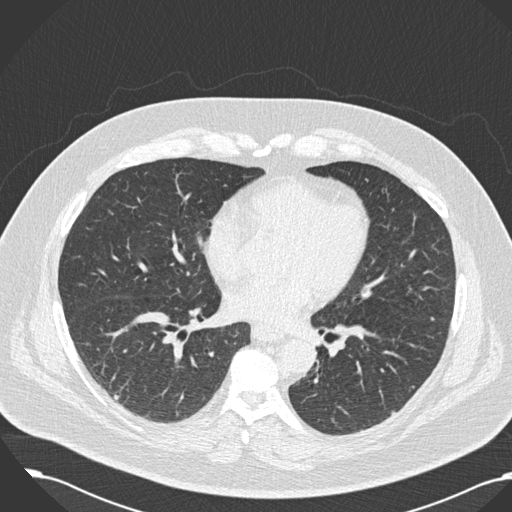
Slice 83/181 of a chest CT, counting up from the lowest; image width 390 mm, slice thickness 2.00 mm. Pulmonary nodule at left=115, top=395, right=119, bottom=400 (box = that reader's outline on this slice), outlined by one of the four readers; longest diameter on this slice 4.9 mm. That reader's ratings, for the whole nodule: texture 3/5 (part-solid); margin 2/5; sphericity 4/5; calcification absent; internal structure soft tissue; subtlety 3/5; malignancy likelihood 3/5. Scale key (1–5): texture non-solid→solid, margin indistinct→circumscribed, sphericity linear→round, subtlety extremely subtle→obvious, malignancy likelihood highly unlikely→highly suspicious of cancer. Box edges are in pixels from the top-left corner of the image.
Tube voltage 120 kVp; convolution kernel B30f.